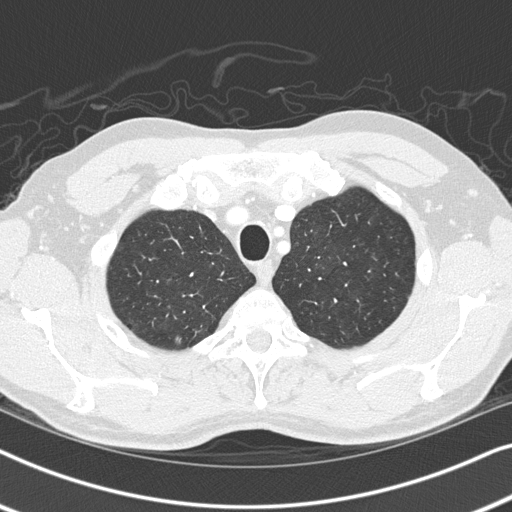
One axial slice (279 of 326, counting up from the lowest) of a chest CT acquired at 120 kVp with the B45f kernel; the image is 330 mm wide and the slice is 1.00 mm thick.
Pulmonary nodule at left=174, top=335, right=182, bottom=345 (box = the union of the readers' outlines on this slice), outlined by all four readers; median longest diameter on this slice 5.9 mm (readers' outlines 4.3–6.9 mm). Ratings, median across the readers with their spread, for the whole nodule: texture 3/5 (part-solid) at the median of four readers, spread 1/5 (non-solid) to 3/5 (part-solid); margin 2/5 at the median of four readers, spread 2/5 to 5/5 (circumscribed); sphericity 4/5 at the median of four readers, spread 4/5 to 5/5 (round); calcification absent from all four readers; internal structure soft tissue, all four readers agreeing; subtlety 2.5/5 at the median of four readers, spread 1–3; median malignancy likelihood 3/5 (readers ranged 2–3). Scale key (1–5): texture non-solid→solid, margin indistinct→circumscribed, sphericity linear→round, subtlety extremely subtle→obvious, malignancy likelihood highly unlikely→highly suspicious of cancer. Box edges are in pixels from the top-left corner of the image.